Axial chest CT slice 332 of 536 (counted from the lowest slice); tube voltage 120 kVp, convolution kernel B30f; slices 0.75 mm thick, image width 336 mm.
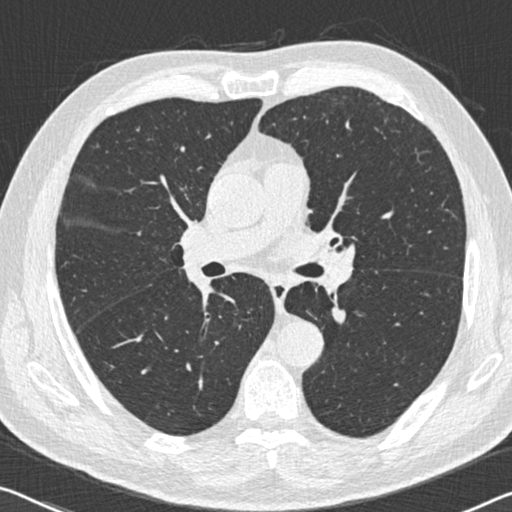
Pulmonary nodule at left=137, top=231, right=141, bottom=237 (box = the union of the readers' outlines on this slice), outlined by two of the four readers; median longest diameter on this slice 3.7 mm (readers' outlines 3.5–3.8 mm). Ratings, median across the readers with their spread, for the whole nodule: texture 5/5 (solid), both readers agreeing; margin 5/5 (circumscribed), both readers agreeing; sphericity 4.5/5 at the median of two readers, spread 4/5 to 5/5 (round); calcification solid calcification from both readers; internal structure soft tissue from both readers; subtlety 5/5, both readers agreeing; malignancy likelihood 1/5, both readers agreeing. Scale key (1–5): texture non-solid→solid, margin indistinct→circumscribed, sphericity linear→round, subtlety extremely subtle→obvious, malignancy likelihood highly unlikely→highly suspicious of cancer. Box edges are in pixels from the top-left corner of the image.